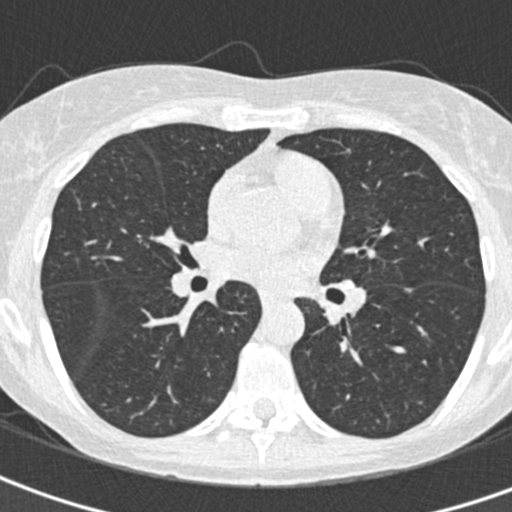
Chest CT, axial plane, 120 kVp, kernel B30f. Slice 224/425 from the bottom of the scan; thickness 0.75 mm; image width 276 mm.
Pulmonary nodule outlined by all four readers, one of them on this slice; box left=405, top=289, right=412, bottom=292 (the one reader's outline on this slice); longest diameter on this slice 3.9 mm. Median ratings and the readers' spread, for the whole nodule: texture 5/5 (solid) from all four readers; margin 5/5 (circumscribed), all four readers agreeing; sphericity 4/5 at the median of four readers, spread 2/5 to 5/5 (round); calcification solid calcification, all four readers agreeing; internal structure soft tissue from all four readers; subtlety 5/5 from all four readers; malignancy likelihood 1/5 from all four readers. Scale key (1–5): texture non-solid→solid, margin indistinct→circumscribed, sphericity linear→round, subtlety extremely subtle→obvious, malignancy likelihood highly unlikely→highly suspicious of cancer. Box edges are in pixels from the top-left corner of the image.